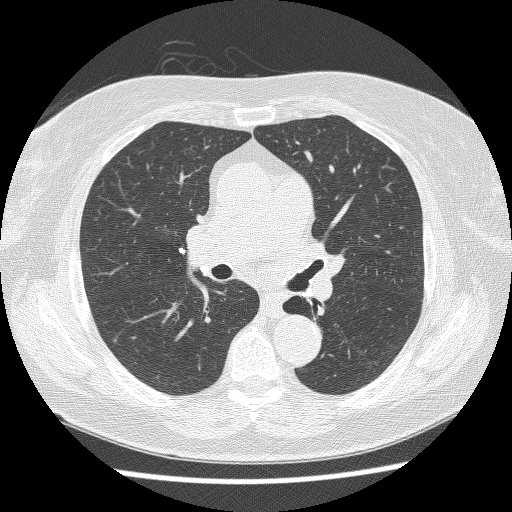
Chest CT, axial plane, 120 kVp, kernel BONE. Slice 149/229 from the bottom of the scan; thickness 1.25 mm; image width 335 mm.
Pulmonary nodule, outlined by all four readers. Box on this slice left=177, top=246, right=187, bottom=256, the union of the readers' outlines on this slice; the four outlines give a longest diameter on this slice between 4.7 and 7.0 mm. The readers' ratings, as ranges where they differ, for the whole nodule: texture 5/5 (solid), all four readers agreeing; margin 5/5 (circumscribed), all four readers agreeing; sphericity from 3/5 (ovoid) to 5/5 (round) across the four readers; calcification solid calcification from all four readers; internal structure soft tissue from all four readers; subtlety 3–5/5 (the readers disagree); malignancy likelihood 1/5 from all four readers. Scale key (1–5): texture non-solid→solid, margin indistinct→circumscribed, sphericity linear→round, subtlety extremely subtle→obvious, malignancy likelihood highly unlikely→highly suspicious of cancer. Box edges are in pixels from the top-left corner of the image.